Axial slice 95 of 150 of a chest CT (slice 1 is the lowest), reconstructed with the LUNG kernel at 120 kVp; 2.50 mm slice thickness and 400 mm image width.
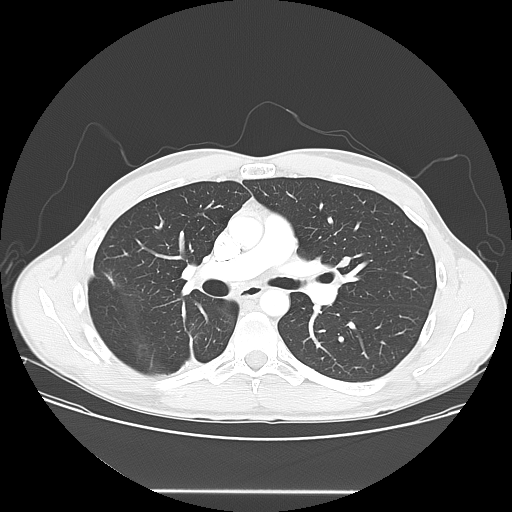
Pulmonary nodule, outlined by two of the four readers. Box on this slice left=337, top=256, right=351, bottom=268, the union of the readers' outlines on this slice; the two outlines give a longest diameter on this slice between 12.4 and 13.3 mm. The readers' ratings, as ranges where they differ, for the whole nodule: texture 5/5 (solid), both readers agreeing; margin from 4/5 to 5/5 (circumscribed) across the two readers; sphericity from 1/5 (linear) to 5/5 (round) across the two readers; calcification absent, both readers agreeing; internal structure soft tissue, both readers agreeing; subtlety from 3/5 to 4/5 across the two readers; malignancy likelihood 2/5, both readers agreeing. Scale key (1–5): texture non-solid→solid, margin indistinct→circumscribed, sphericity linear→round, subtlety extremely subtle→obvious, malignancy likelihood highly unlikely→highly suspicious of cancer. Box edges are in pixels from the top-left corner of the image.